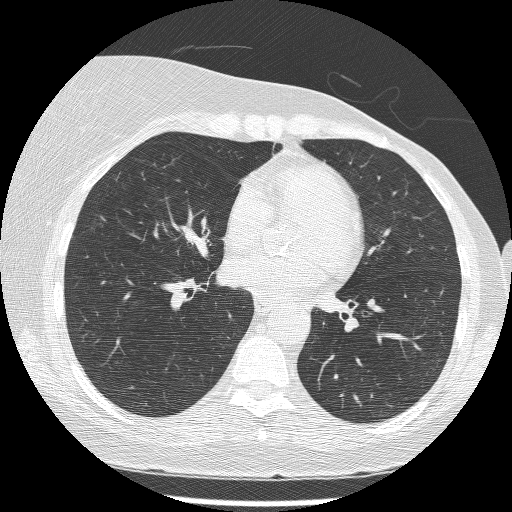
Axial chest CT slice 86 of 209 (counted from the lowest slice); tube voltage 120 kVp, convolution kernel BONE; slices 1.25 mm thick, image width 316 mm.
Pulmonary nodule outlined by three of the four readers, one of them on this slice; box left=90, top=220, right=103, bottom=228 (the one reader's outline on this slice); longest diameter on this slice 8.6 mm. Ratings, by the readers' most common answer with dissent counted, for the whole nodule: texture 1/5 (non-solid), all three readers agreeing; margin 1/5 (indistinct), all three readers agreeing; sphericity 4/5 by two of three readers; the rest gave 3/5 (ovoid) (one); calcification absent, all three readers agreeing; internal structure soft tissue from all three readers; subtlety split among the readers: 1/5 (one), 2/5 (one), 3/5 (one); malignancy likelihood split among the readers: 3/5 (one), 4/5 (one), 5/5 (one). Scale key (1–5): texture non-solid→solid, margin indistinct→circumscribed, sphericity linear→round, subtlety extremely subtle→obvious, malignancy likelihood highly unlikely→highly suspicious of cancer. Box edges are in pixels from the top-left corner of the image.